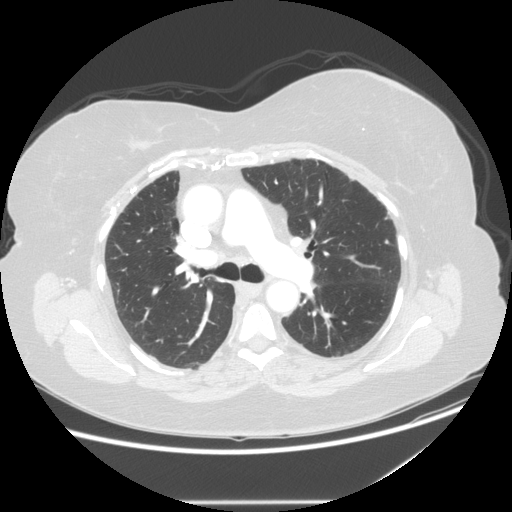
Axial chest CT slice 89 of 139 (counted from the lowest slice); 2.50 mm thick, image width 400 mm. Pulmonary nodule outlined by one of the four readers; box left=385, top=239, right=389, bottom=244 (that reader's outline on this slice); longest diameter on this slice 4.6 mm. That reader's ratings, for the whole nodule: texture 5/5 (solid); margin 4/5; sphericity 4/5; calcification absent; internal structure soft tissue; subtlety 2/5; malignancy likelihood 3/5. Scale key (1–5): texture non-solid→solid, margin indistinct→circumscribed, sphericity linear→round, subtlety extremely subtle→obvious, malignancy likelihood highly unlikely→highly suspicious of cancer. Box edges are in pixels from the top-left corner of the image.
Acquired at 120 kVp and reconstructed with the STANDARD kernel.